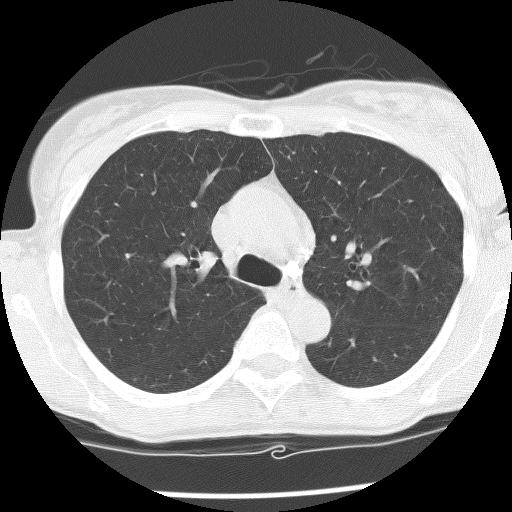
Axial chest CT slice 94 of 131 (counted from the lowest slice); 2.50 mm thick, image width 280 mm. The readers outlined no nodule of 3 mm or more on this slice.
Scan settings: 140 kVp, BONE reconstruction kernel.